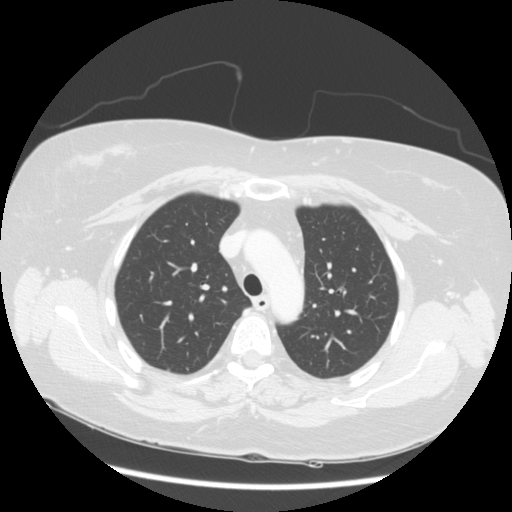
Axial slice 93 of 123 of a chest CT (slice 1 is the lowest), reconstructed with the STANDARD kernel at 140 kVp; 2.50 mm slice thickness and 360 mm image width.
No nodule 3 mm or larger was outlined here by any reader.